One axial slice (113 of 141, counting up from the lowest) of a chest CT acquired at 120 kVp with the LUNG kernel; the image is 390 mm wide and the slice is 2.50 mm thick.
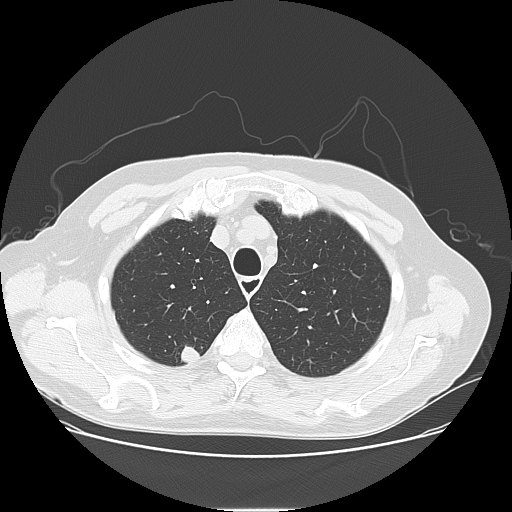
Pulmonary nodule, outlined by all four readers. Box on this slice left=180, top=345, right=200, bottom=364, the union of the readers' outlines on this slice; longest diameter on this slice 14.2–16.7 mm across the four outlines. Ratings across the readers, for the whole nodule: texture from 3/5 (part-solid) to 5/5 (solid) across the four readers; margin from 2/5 to 5/5 (circumscribed) across the four readers; sphericity from 3/5 (ovoid) to 5/5 (round) across the four readers; calcification absent from all four readers; internal structure soft tissue from all four readers; subtlety 4–5/5 (the readers disagree); malignancy likelihood rated between 3 and 5 out of 5 by the four readers. Scale key (1–5): texture non-solid→solid, margin indistinct→circumscribed, sphericity linear→round, subtlety extremely subtle→obvious, malignancy likelihood highly unlikely→highly suspicious of cancer. Box edges are in pixels from the top-left corner of the image.